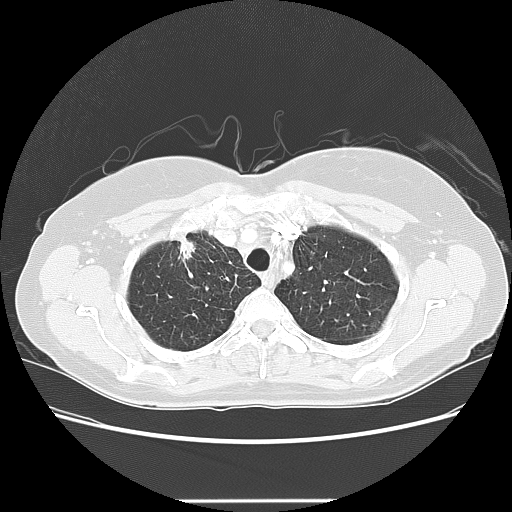
Slice 111/130 of a chest CT, counting up from the lowest; image width 360 mm, slice thickness 2.50 mm. Pulmonary nodule, outlined by three of the four readers. Box on this slice left=177, top=238, right=195, bottom=261, the union of the readers' outlines on this slice; longest diameter on this slice 14.5–15.6 mm across the three outlines. Ratings across the readers, for the whole nodule: texture from 4/5 to 5/5 (solid) across the three readers; margin from 3/5 to 5/5 (circumscribed) across the three readers; sphericity from 3/5 (ovoid) to 5/5 (round) across the three readers; calcification absent, all three readers agreeing; internal structure soft tissue, all three readers agreeing; subtlety 5/5 from all three readers; malignancy likelihood rated between 4 and 5 out of 5 by the three readers. Scale key (1–5): texture non-solid→solid, margin indistinct→circumscribed, sphericity linear→round, subtlety extremely subtle→obvious, malignancy likelihood highly unlikely→highly suspicious of cancer. Box edges are in pixels from the top-left corner of the image.
Scan settings: 120 kVp, LUNG reconstruction kernel.